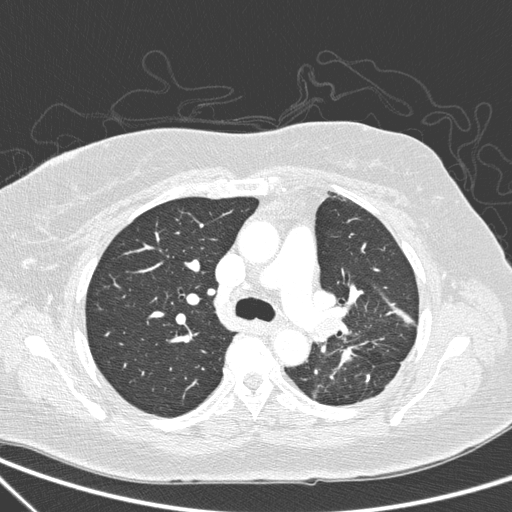
Chest CT, axial plane, 120 kVp, kernel D. Slice 186/266 from the bottom of the scan; thickness 1.00 mm; image width 342 mm.
Pulmonary nodule, outlined by one of the four readers. Box on this slice left=341, top=352, right=350, bottom=362, that reader's outline on this slice; longest diameter on this slice 8.2 mm. Ratings by that reader, for the whole nodule: texture 5/5 (solid); margin 3/5; sphericity 2/5; calcification absent; internal structure soft tissue; subtlety 3/5; malignancy likelihood 4/5. Scale key (1–5): texture non-solid→solid, margin indistinct→circumscribed, sphericity linear→round, subtlety extremely subtle→obvious, malignancy likelihood highly unlikely→highly suspicious of cancer. Box edges are in pixels from the top-left corner of the image.